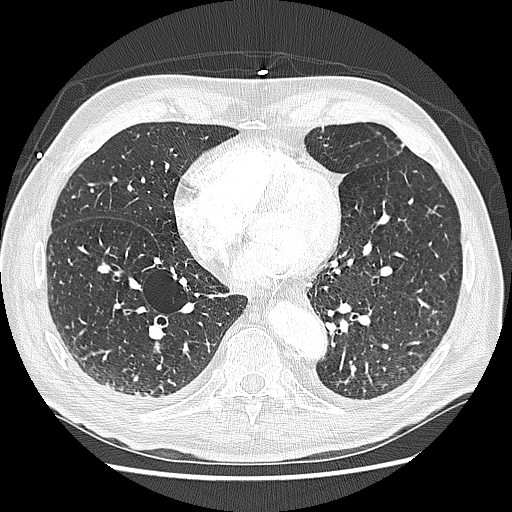
Chest CT, axial plane, 120 kVp, kernel LUNG. Slice 97/242 from the bottom of the scan; thickness 1.25 mm; image width 360 mm.
None of the four readers outlined a nodule of 3 mm or more on this slice.